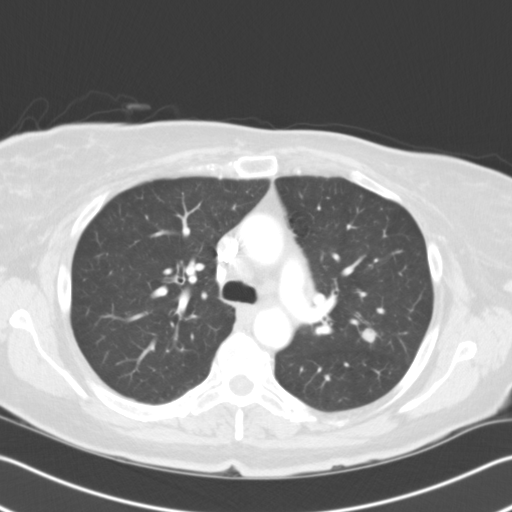
One axial slice (81 of 118, counting up from the lowest) of a chest CT acquired at 120 kVp with the B31f kernel; the image is 342 mm wide and the slice is 3.00 mm thick.
Pulmonary nodule, outlined by all four readers. Box on this slice left=361, top=327, right=378, bottom=344, the union of the readers' outlines on this slice; median longest diameter on this slice 11.1 mm (readers' outlines 10.6–11.8 mm). Median ratings and the readers' spread, for the whole nodule: texture 5/5 (solid) from all four readers; median margin 5/5 (circumscribed) (readers ranged 4/5 to 5/5 (circumscribed)); median sphericity 5/5 (round) (readers ranged 3/5 (ovoid) to 5/5 (round)); calcification absent from all four readers; internal structure: soft tissue (three), air (one); median subtlety 4/5 (readers ranged 3–5); median malignancy likelihood 3.5/5 (readers ranged 2–4). Scale key (1–5): texture non-solid→solid, margin indistinct→circumscribed, sphericity linear→round, subtlety extremely subtle→obvious, malignancy likelihood highly unlikely→highly suspicious of cancer. Box edges are in pixels from the top-left corner of the image.